One axial slice (133 of 258, counting up from the lowest) of a chest CT acquired at 120 kVp with the STANDARD kernel; the image is 440 mm wide and the slice is 1.25 mm thick.
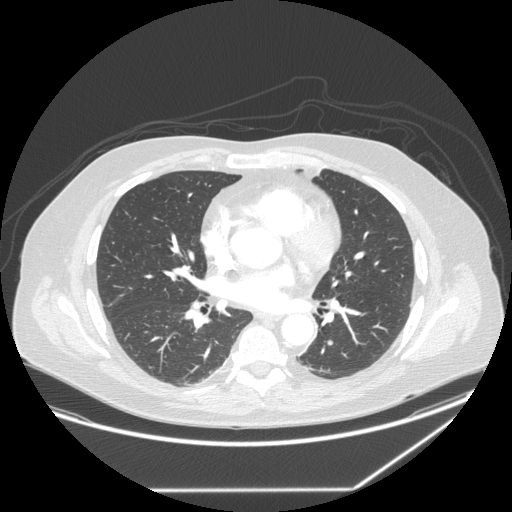
Pulmonary nodule at left=327, top=339, right=333, bottom=346 (box = the union of the readers' outlines on this slice), outlined by three of the four readers; longest diameter on this slice 6.1 mm on average over the three outlines (5.8–6.7 mm). Ratings, by the readers' most common answer with dissent counted, for the whole nodule: texture 5/5 (solid) from all three readers; margin 5/5 (circumscribed) from all three readers; sphericity 5/5 (round), all three readers agreeing; calcification absent from all three readers; internal structure soft tissue from all three readers; subtlety split among the readers: 2/5 (one), 3/5 (one), 4/5 (one); most readers (two of three) put malignancy likelihood at 3/5, others 2/5 (one). Scale key (1–5): texture non-solid→solid, margin indistinct→circumscribed, sphericity linear→round, subtlety extremely subtle→obvious, malignancy likelihood highly unlikely→highly suspicious of cancer. Box edges are in pixels from the top-left corner of the image.